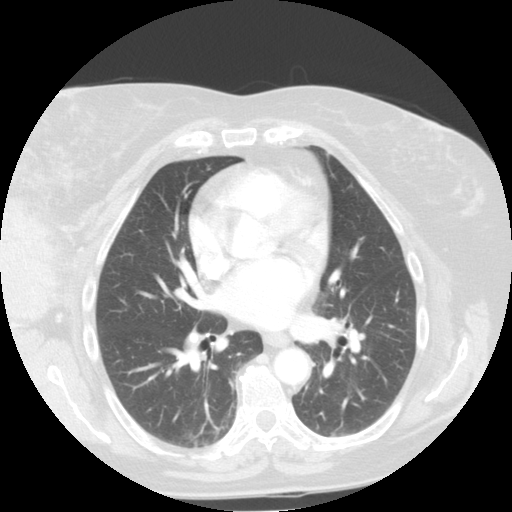
Axial chest CT slice 65 of 113 (counted from the lowest slice); 2.50 mm thick, image width 360 mm. Pulmonary nodule outlined by all four readers, one of them on this slice; box left=180, top=432, right=200, bottom=446 (the one reader's outline on this slice); longest diameter on this slice 15.7 mm. The readers' ratings, as ranges where they differ, for the whole nodule: texture 5/5 (solid), all four readers agreeing; margin from 4/5 to 5/5 (circumscribed) across the four readers; sphericity from 3/5 (ovoid) to 5/5 (round) across the four readers; calcification absent, all four readers agreeing; internal structure soft tissue from all four readers; subtlety 5/5 from all four readers; malignancy likelihood 2–5/5 (the readers disagree). Scale key (1–5): texture non-solid→solid, margin indistinct→circumscribed, sphericity linear→round, subtlety extremely subtle→obvious, malignancy likelihood highly unlikely→highly suspicious of cancer. Box edges are in pixels from the top-left corner of the image.
Acquired at 120 kVp and reconstructed with the STANDARD kernel.